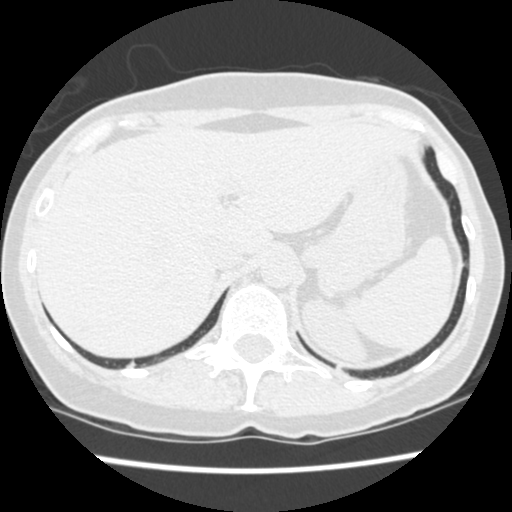
Axial chest CT slice 50 of 471 (counted from the lowest slice); tube voltage 120 kVp, convolution kernel STANDARD; slices 1.25 mm thick, image width 300 mm.
Pulmonary nodule, outlined by all four readers, one of them on this slice. Box on this slice left=447, top=189, right=454, bottom=199, the one reader's outline on this slice; longest diameter on this slice 6.6 mm. The readers' prevailing ratings and who disagreed, for the whole nodule: texture 5/5 (solid) from all four readers; margin 4/5 by three of four readers; the rest gave 5/5 (circumscribed) (one); sphericity 3/5 (ovoid) by three of four readers; the rest gave 5/5 (round) (one); calcification absent from all four readers; internal structure soft tissue, all four readers agreeing; subtlety 3/5 by three of four readers; the rest gave 4/5 (one); malignancy likelihood 3/5 by two of four readers; the rest gave 2/5 (one), 4/5 (one). Scale key (1–5): texture non-solid→solid, margin indistinct→circumscribed, sphericity linear→round, subtlety extremely subtle→obvious, malignancy likelihood highly unlikely→highly suspicious of cancer. Box edges are in pixels from the top-left corner of the image.